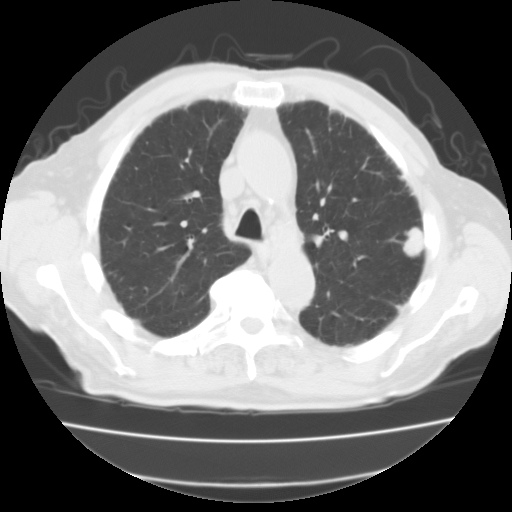
This is axial slice 71 of 111 (slice 1 is the lowest) of a chest CT; the image is 366 mm wide and the slice is 3.00 mm thick. Pulmonary nodule at left=402, top=226, right=424, bottom=258 (box = the union of the readers' outlines on this slice), outlined by all four readers; longest diameter on this slice 22.1 mm on average over the four outlines (21.7–23.2 mm). Ratings, by the readers' most common answer with dissent counted, for the whole nodule: texture 5/5 (solid), all four readers agreeing; margin 5/5 (circumscribed), all four readers agreeing; sphericity 3/5 (ovoid) by three of four readers; the rest gave 5/5 (round) (one); calcification absent from all four readers; internal structure soft tissue, all four readers agreeing; subtlety 5/5, all four readers agreeing; malignancy likelihood split among the readers: 2/5 (one), 3/5 (one), 4/5 (one), 5/5 (one). Scale key (1–5): texture non-solid→solid, margin indistinct→circumscribed, sphericity linear→round, subtlety extremely subtle→obvious, malignancy likelihood highly unlikely→highly suspicious of cancer. Box edges are in pixels from the top-left corner of the image.
Tube voltage 135 kVp; convolution kernel FC01.